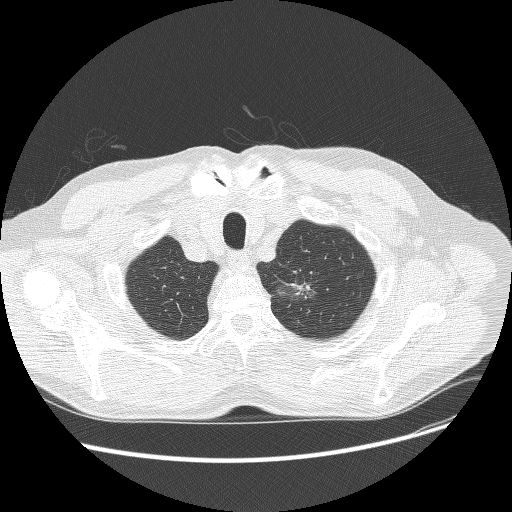
This is axial slice 240 of 268 (slice 1 is the lowest) of a chest CT; the image is 380 mm wide and the slice is 1.25 mm thick. Pulmonary nodule outlined by three of the four readers; box left=276, top=276, right=317, bottom=303 (the union of the readers' outlines on this slice); longest diameter on this slice 26.1–31.2 mm across the three outlines. The readers' ratings, as ranges where they differ, for the whole nodule: texture 3/5 (part-solid), all three readers agreeing; margin 1/5 (indistinct) from all three readers; sphericity from 3/5 (ovoid) to 4/5 across the three readers; calcification absent, all three readers agreeing; internal structure soft tissue from all three readers; subtlety from 4/5 to 5/5 across the three readers; malignancy likelihood from 4/5 to 5/5 across the three readers. Scale key (1–5): texture non-solid→solid, margin indistinct→circumscribed, sphericity linear→round, subtlety extremely subtle→obvious, malignancy likelihood highly unlikely→highly suspicious of cancer. Box edges are in pixels from the top-left corner of the image.
Acquired at 120 kVp and reconstructed with the BONE kernel.